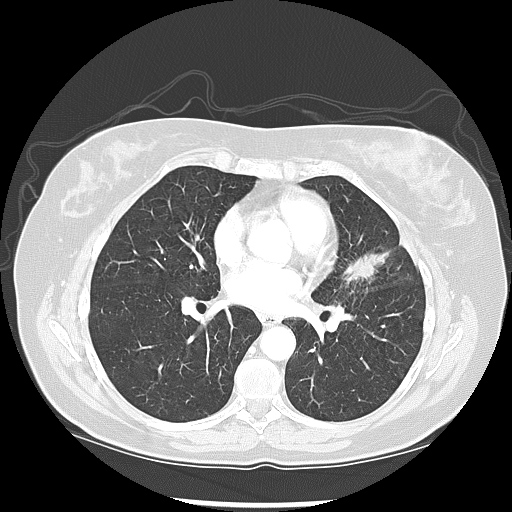
Axial chest CT slice 72 of 133 (counted from the lowest slice); tube voltage 120 kVp, convolution kernel LUNG; slices 2.50 mm thick, image width 360 mm.
Pulmonary nodule outlined by three of the four readers; box left=345, top=251, right=388, bottom=284 (the union of the readers' outlines on this slice); median longest diameter on this slice 35.1 mm (readers' outlines 29.9–36.1 mm). Ratings, median across the readers with their spread, for the whole nodule: texture 5/5 (solid) from all three readers; median margin 4/5 (readers ranged 3/5 to 4/5); sphericity 3/5 (ovoid) from all three readers; calcification absent from all three readers; internal structure soft tissue from all three readers; subtlety 5/5 from all three readers; malignancy likelihood 5/5 from all three readers. Scale key (1–5): texture non-solid→solid, margin indistinct→circumscribed, sphericity linear→round, subtlety extremely subtle→obvious, malignancy likelihood highly unlikely→highly suspicious of cancer. Box edges are in pixels from the top-left corner of the image.